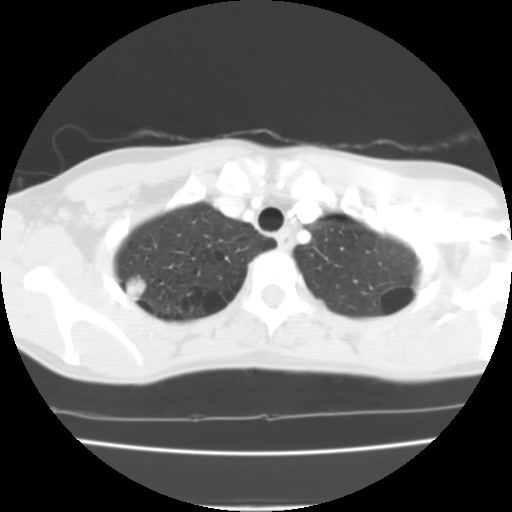
Axial slice 95 of 112 of a chest CT (slice 1 is the lowest), reconstructed with the FC01 kernel at 135 kVp; 3.00 mm slice thickness and 293 mm image width.
Pulmonary nodule outlined by all four readers; box left=125, top=276, right=147, bottom=301 (the union of the readers' outlines on this slice); longest diameter on this slice 14.3 mm on average over the four outlines (14.0–14.5 mm). Ratings, by the readers' most common answer with dissent counted, for the whole nodule: texture 5/5 (solid) from all four readers; margin split among the readers: 4/5 (two), 5/5 (circumscribed) (two); sphericity split among the readers: 4/5 (two), 5/5 (round) (two); calcification absent from all four readers; internal structure soft tissue from all four readers; subtlety 5/5 from all four readers; malignancy likelihood 3/5 by three of four readers; the rest gave 5/5 (one). Scale key (1–5): texture non-solid→solid, margin indistinct→circumscribed, sphericity linear→round, subtlety extremely subtle→obvious, malignancy likelihood highly unlikely→highly suspicious of cancer. Box edges are in pixels from the top-left corner of the image.